Chest CT, axial plane, 120 kVp, kernel BONE. Slice 107/225 from the bottom of the scan; thickness 1.25 mm; image width 326 mm.
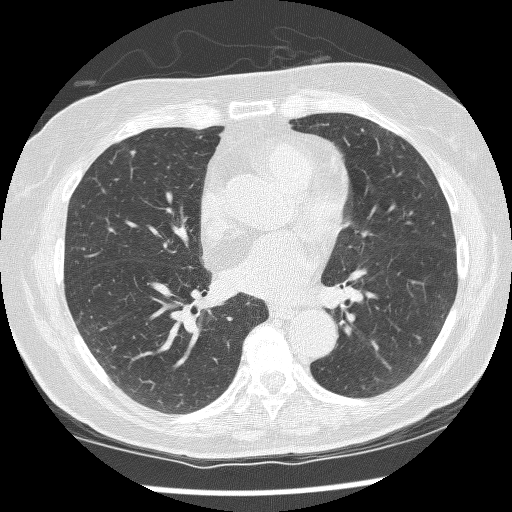
Pulmonary nodule at left=128, top=150, right=136, bottom=157 (box = the union of the readers' outlines on this slice), outlined by two of the four readers; median longest diameter on this slice 4.9 mm (readers' outlines 4.6–5.3 mm). Median ratings and the readers' spread, for the whole nodule: texture 5/5 (solid) from both readers; margin 4/5 at the median of two readers, spread 3/5 to 5/5 (circumscribed); median sphericity 3/5 (ovoid) (readers ranged 2/5 to 4/5); calcification absent, both readers agreeing; internal structure soft tissue, both readers agreeing; subtlety 4/5 from both readers; median malignancy likelihood 2.5/5 (readers ranged 2–3). Scale key (1–5): texture non-solid→solid, margin indistinct→circumscribed, sphericity linear→round, subtlety extremely subtle→obvious, malignancy likelihood highly unlikely→highly suspicious of cancer. Box edges are in pixels from the top-left corner of the image.